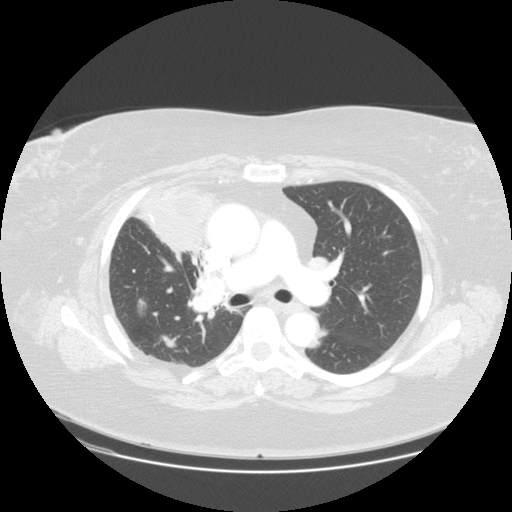
One axial slice (86 of 131, counting up from the lowest) of a chest CT acquired at 120 kVp with the STANDARD kernel; the image is 400 mm wide and the slice is 2.50 mm thick.
Two pulmonary nodules are outlined on this slice; from the image's left to its right: (1) Pulmonary nodule at left=137, top=299, right=148, bottom=315 (box = the union of the readers' outlines on this slice), outlined by all four readers; the four outlines give a longest diameter on this slice between 5.0 and 13.3 mm. The readers' ratings, as ranges where they differ, for the whole nodule: texture 5/5 (solid) from all four readers; margin from 3/5 to 5/5 (circumscribed) across the four readers; sphericity from 4/5 to 5/5 (round) across the four readers; calcification absent from all four readers; internal structure soft tissue from all four readers; subtlety 5/5 from all four readers; malignancy likelihood rated between 3 and 5 out of 5 by the four readers. (2) Pulmonary nodule, outlined by all four readers. Box on this slice left=161, top=336, right=177, bottom=349, the union of the readers' outlines on this slice; longest diameter on this slice 11.3–14.1 mm across the four outlines. The readers' ratings, as ranges where they differ, for the whole nodule: texture from 4/5 to 5/5 (solid) across the four readers; margin from 3/5 to 4/5 across the four readers; sphericity from 2/5 to 5/5 (round) across the four readers; calcification absent, all four readers agreeing; internal structure soft tissue, all four readers agreeing; subtlety rated between 4 and 5 out of 5 by the four readers; malignancy likelihood 4–5/5 (the readers disagree). Scale key (1–5): texture non-solid→solid, margin indistinct→circumscribed, sphericity linear→round, subtlety extremely subtle→obvious, malignancy likelihood highly unlikely→highly suspicious of cancer. Box edges are in pixels from the top-left corner of the image.